Axial slice 172 of 245 of a chest CT (slice 1 is the lowest), reconstructed with the STANDARD kernel at 120 kVp; 1.25 mm slice thickness and 374 mm image width.
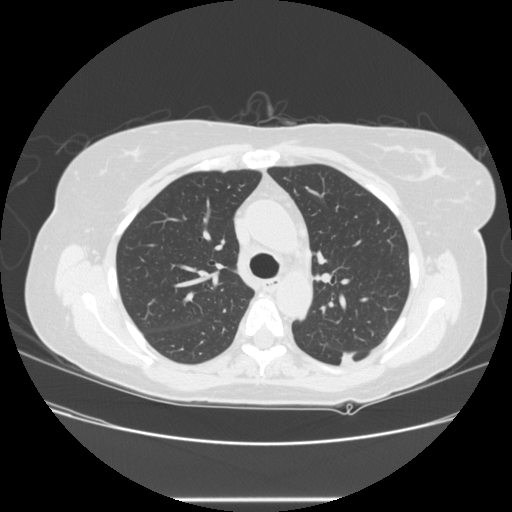
Pulmonary nodule, outlined by all four readers. Box on this slice left=338, top=351, right=358, bottom=367, the union of the readers' outlines on this slice; longest diameter on this slice 13.6–16.7 mm across the four outlines. Ratings across the readers, for the whole nodule: texture 5/5 (solid), all four readers agreeing; margin from 1/5 (indistinct) to 4/5 across the four readers; sphericity from 2/5 to 4/5 across the four readers; calcification absent, all four readers agreeing; internal structure soft tissue from all four readers; subtlety 5/5, all four readers agreeing; malignancy likelihood rated between 4 and 5 out of 5 by the four readers. Scale key (1–5): texture non-solid→solid, margin indistinct→circumscribed, sphericity linear→round, subtlety extremely subtle→obvious, malignancy likelihood highly unlikely→highly suspicious of cancer. Box edges are in pixels from the top-left corner of the image.